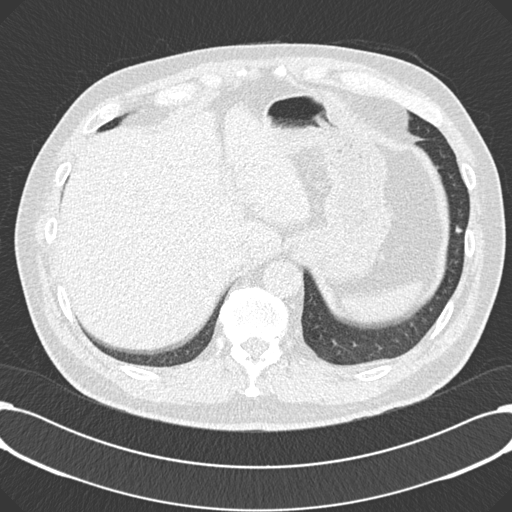
Axial chest CT slice 43 of 195 (counted from the lowest slice); tube voltage 120 kVp, convolution kernel B30f; slices 2.00 mm thick, image width 370 mm.
Pulmonary nodule, outlined by all four readers. Box on this slice left=454, top=225, right=463, bottom=235, the union of the readers' outlines on this slice; longest diameter on this slice 5.7 mm on average over the four outlines (4.2–7.8 mm). The readers' prevailing ratings and who disagreed, for the whole nodule: texture 5/5 (solid), all four readers agreeing; most readers (three of four) put margin at 5/5 (circumscribed), others 4/5 (one); sphericity 4/5 by three of four readers; the rest gave 3/5 (ovoid) (one); calcification absent from all four readers; internal structure soft tissue from all four readers; subtlety split among the readers: 4/5 (two), 5/5 (two); most readers (three of four) put malignancy likelihood at 3/5, others 2/5 (one). Scale key (1–5): texture non-solid→solid, margin indistinct→circumscribed, sphericity linear→round, subtlety extremely subtle→obvious, malignancy likelihood highly unlikely→highly suspicious of cancer. Box edges are in pixels from the top-left corner of the image.